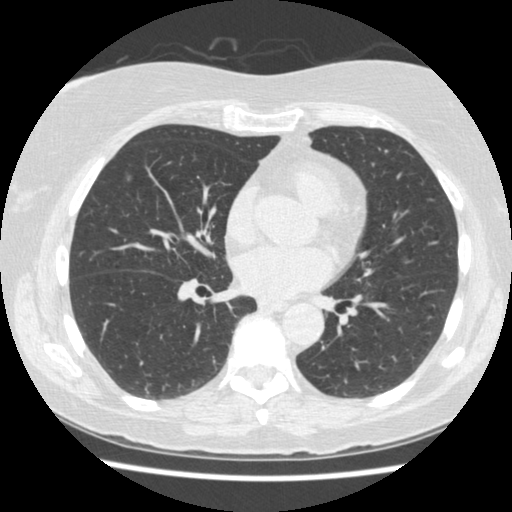
Chest CT, axial plane, 120 kVp, kernel STANDARD. Slice 223/474 from the bottom of the scan; thickness 1.25 mm; image width 320 mm.
Pulmonary nodule at left=124, top=171, right=131, bottom=182 (box = the union of the readers' outlines on this slice), outlined by all four readers, three of them on this slice; longest diameter on this slice 5.0 mm on average over the three outlines (0.9–7.6 mm). The readers' prevailing ratings and who disagreed, for the whole nodule: most readers (three of four) put texture at 3/5 (part-solid), others 2/5 (one); most readers (three of four) put margin at 3/5, others 1/5 (indistinct) (one); sphericity split among the readers: 2/5 (one), 3/5 (ovoid) (one), 4/5 (one), 5/5 (round) (one); calcification absent, all four readers agreeing; internal structure soft tissue, all four readers agreeing; subtlety 5/5 by two of four readers; the rest gave 3/5 (one), 4/5 (one); malignancy likelihood 5/5 by three of four readers; the rest gave 3/5 (one). Scale key (1–5): texture non-solid→solid, margin indistinct→circumscribed, sphericity linear→round, subtlety extremely subtle→obvious, malignancy likelihood highly unlikely→highly suspicious of cancer. Box edges are in pixels from the top-left corner of the image.